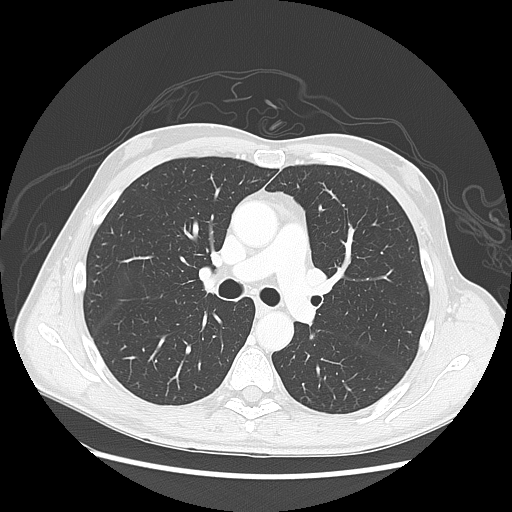
Axial chest CT slice 97 of 147 (counted from the lowest slice); tube voltage 120 kVp, convolution kernel LUNG; slices 2.50 mm thick, image width 380 mm.
Pulmonary nodule, outlined by three of the four readers. Box on this slice left=309, top=334, right=315, bottom=341, the union of the readers' outlines on this slice; longest diameter on this slice 5.1 mm on average over the three outlines (4.8–5.7 mm). The readers' prevailing ratings and who disagreed, for the whole nodule: texture 5/5 (solid), all three readers agreeing; margin 4/5, all three readers agreeing; sphericity 5/5 (round) by two of three readers; the rest gave 4/5 (one); calcification absent from all three readers; internal structure soft tissue, all three readers agreeing; subtlety 3/5 by two of three readers; the rest gave 1/5 (one); most readers (two of three) put malignancy likelihood at 3/5, others 2/5 (one). Scale key (1–5): texture non-solid→solid, margin indistinct→circumscribed, sphericity linear→round, subtlety extremely subtle→obvious, malignancy likelihood highly unlikely→highly suspicious of cancer. Box edges are in pixels from the top-left corner of the image.